Axial slice 240 of 330 of a chest CT (slice 1 is the lowest), reconstructed with the B45f kernel at 120 kVp; 1.00 mm slice thickness and 350 mm image width.
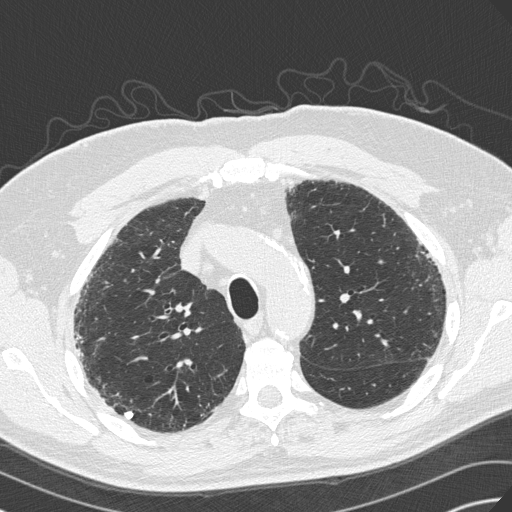
Pulmonary nodule at left=124, top=411, right=134, bottom=420 (box = the union of the readers' outlines on this slice), outlined by two of the four readers; median longest diameter on this slice 7.1 mm (readers' outlines 7.0–7.1 mm). Median ratings and the readers' spread, for the whole nodule: texture 5/5 (solid) from both readers; margin 5/5 (circumscribed) from both readers; sphericity 5/5 (round) from both readers; calcification solid calcification, both readers agreeing; internal structure soft tissue from both readers; subtlety 4.5/5 at the median of two readers, spread 4–5; malignancy likelihood 1/5 from both readers. Scale key (1–5): texture non-solid→solid, margin indistinct→circumscribed, sphericity linear→round, subtlety extremely subtle→obvious, malignancy likelihood highly unlikely→highly suspicious of cancer. Box edges are in pixels from the top-left corner of the image.